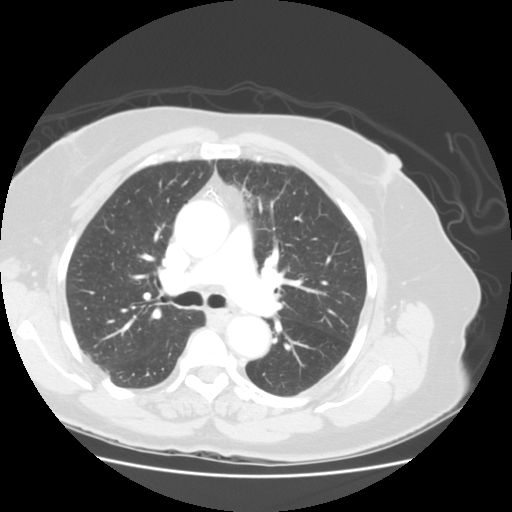
Axial slice 68 of 114 of a chest CT (slice 1 is the lowest), reconstructed with the STANDARD kernel at 120 kVp; 2.50 mm slice thickness and 360 mm image width.
This slice carries no reader outline of a nodule 3 mm or larger.